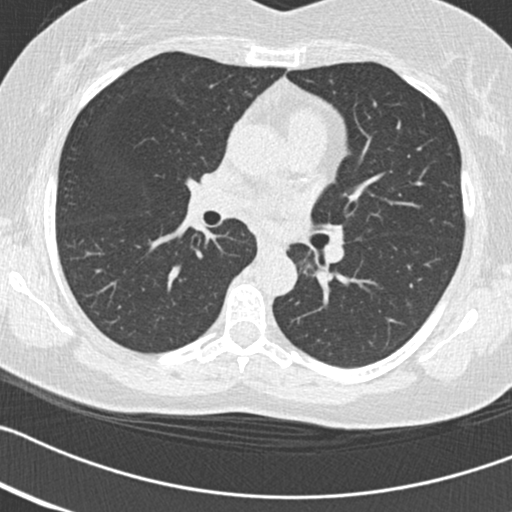
Axial chest CT slice 88 of 161 (counted from the lowest slice); 2.00 mm thick, image width 300 mm. No nodule of 3 mm or larger was outlined by any of the four readers on this slice.
Tube voltage 120 kVp; convolution kernel B30f.